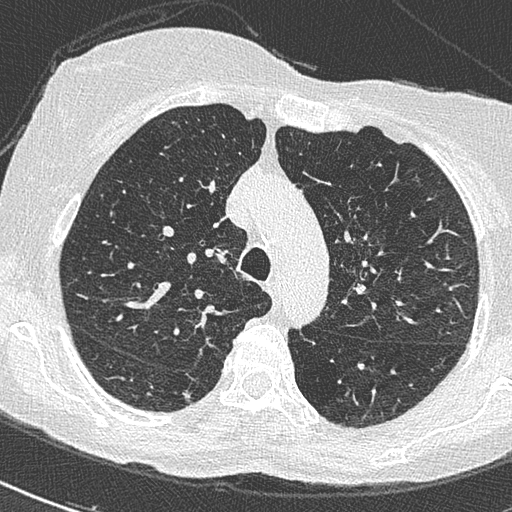
One axial slice (445 of 588, counting up from the lowest) of a chest CT acquired at 120 kVp with the B50f kernel; the image is 263 mm wide and the slice is 0.60 mm thick.
No nodule 3 mm or larger was outlined here by any reader.